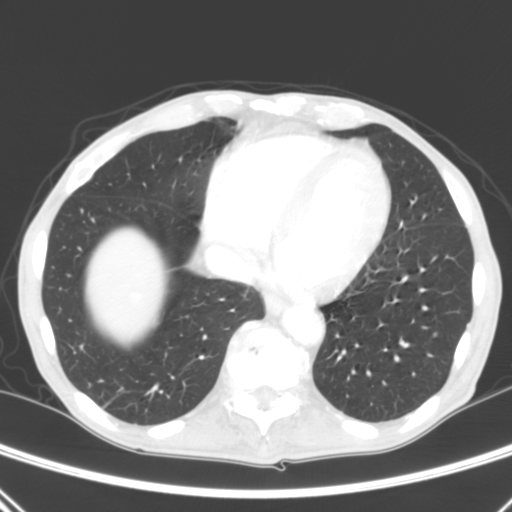
This is axial slice 84 of 290 (slice 1 is the lowest) of a chest CT; the image is 327 mm wide and the slice is 2.00 mm thick. Pulmonary nodule outlined by three of the four readers; box left=432, top=332, right=438, bottom=338 (the union of the readers' outlines on this slice); median longest diameter on this slice 4.1 mm (readers' outlines 3.6–4.6 mm). Ratings, median across the readers with their spread, for the whole nodule: median texture 5/5 (solid) (readers ranged 3/5 (part-solid) to 5/5 (solid)); median margin 5/5 (circumscribed) (readers ranged 2/5 to 5/5 (circumscribed)); median sphericity 4/5 (readers ranged 3/5 (ovoid) to 4/5); calcification absent from all three readers; internal structure soft tissue from all three readers; subtlety 4/5 at the median of three readers, spread 4–5; malignancy likelihood 3/5 at the median of three readers, spread 2–3. Scale key (1–5): texture non-solid→solid, margin indistinct→circumscribed, sphericity linear→round, subtlety extremely subtle→obvious, malignancy likelihood highly unlikely→highly suspicious of cancer. Box edges are in pixels from the top-left corner of the image.
Scan settings: 120 kVp, B reconstruction kernel.